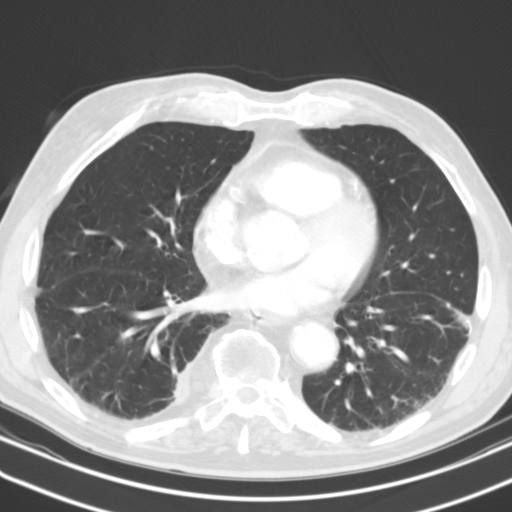
One axial slice (60 of 127, counting up from the lowest) of a chest CT acquired at 130 kVp with the B31s kernel; the image is 342 mm wide and the slice is 3.00 mm thick.
Pulmonary nodule at left=173, top=368, right=191, bottom=404 (box = the union of the readers' outlines on this slice), outlined by two of the four readers; longest diameter on this slice 24.9–26.0 mm across the two outlines. Ratings across the readers, for the whole nodule: texture 5/5 (solid) from both readers; margin 4/5 from both readers; sphericity from 2/5 to 3/5 (ovoid) across the two readers; calcification absent from both readers; internal structure soft tissue from both readers; subtlety 5/5, both readers agreeing; malignancy likelihood rated between 2 and 3 out of 5 by the two readers. Scale key (1–5): texture non-solid→solid, margin indistinct→circumscribed, sphericity linear→round, subtlety extremely subtle→obvious, malignancy likelihood highly unlikely→highly suspicious of cancer. Box edges are in pixels from the top-left corner of the image.